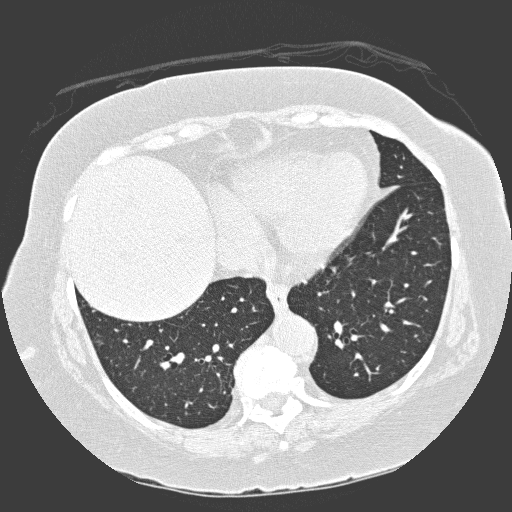
Slice 115/300 of a chest CT, counting up from the lowest; image width 335 mm, slice thickness 1.00 mm. Pulmonary nodule outlined by one of the four readers; box left=95, top=340, right=100, bottom=347 (that reader's outline on this slice); longest diameter on this slice 5.0 mm. That reader's ratings, for the whole nodule: texture 1/5 (non-solid); margin 1/5 (indistinct); sphericity 3/5 (ovoid); calcification absent; internal structure soft tissue; subtlety 5/5; malignancy likelihood 3/5. Scale key (1–5): texture non-solid→solid, margin indistinct→circumscribed, sphericity linear→round, subtlety extremely subtle→obvious, malignancy likelihood highly unlikely→highly suspicious of cancer. Box edges are in pixels from the top-left corner of the image.
Acquired at 120 kVp and reconstructed with the D kernel.